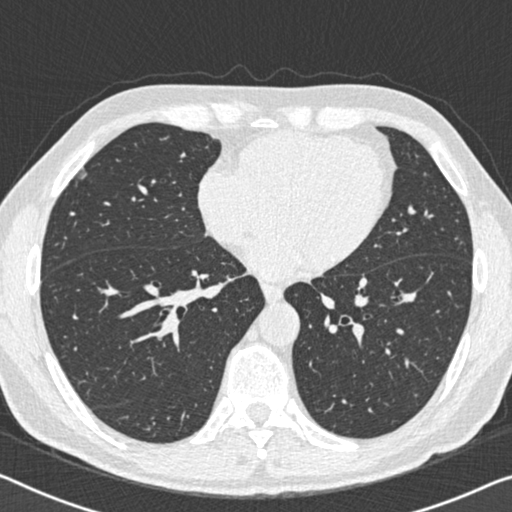
Axial slice 219 of 483 of a chest CT (slice 1 is the lowest), reconstructed with the B30f kernel at 120 kVp; 0.75 mm slice thickness and 334 mm image width.
Pulmonary nodule outlined by all four readers, two of them on this slice; box left=78, top=167, right=87, bottom=179 (the union of the readers' outlines on this slice); longest diameter on this slice 7.0 mm on average over the two outlines (6.2–7.9 mm). Ratings, by the readers' most common answer with dissent counted, for the whole nodule: most readers (three of four) put texture at 5/5 (solid), others 4/5 (one); margin 5/5 (circumscribed) by three of four readers; the rest gave 4/5 (one); sphericity 4/5 by two of four readers; the rest gave 3/5 (ovoid) (one), 5/5 (round) (one); calcification absent, all four readers agreeing; internal structure soft tissue from all four readers; subtlety 5/5 by three of four readers; the rest gave 3/5 (one); malignancy likelihood 2/5 by two of four readers; the rest gave 3/5 (one), 4/5 (one). Scale key (1–5): texture non-solid→solid, margin indistinct→circumscribed, sphericity linear→round, subtlety extremely subtle→obvious, malignancy likelihood highly unlikely→highly suspicious of cancer. Box edges are in pixels from the top-left corner of the image.